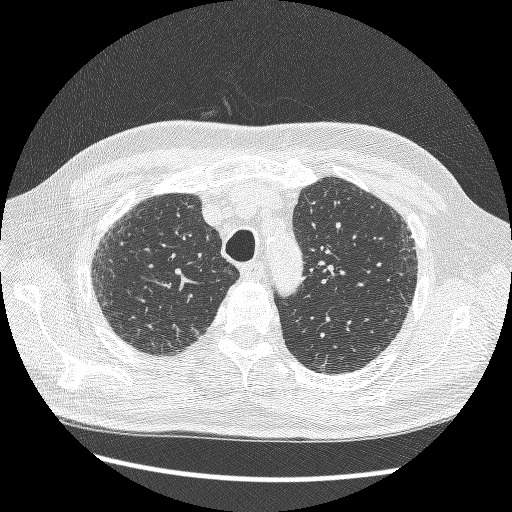
Chest CT, axial plane, 120 kVp, kernel BONE. Slice 204/264 from the bottom of the scan; thickness 1.25 mm; image width 360 mm.
Pulmonary nodule outlined by three of the four readers, two of them on this slice; box left=411, top=235, right=414, bottom=238 (the union of the readers' outlines on this slice); longest diameter on this slice 2.3 mm on average over the two outlines (2.0–2.5 mm). The readers' prevailing ratings and who disagreed, for the whole nodule: texture 5/5 (solid) from all three readers; most readers (two of three) put margin at 5/5 (circumscribed), others 4/5 (one); sphericity split among the readers: 1/5 (linear) (one), 2/5 (one), 3/5 (ovoid) (one); calcification solid calcification, all three readers agreeing; internal structure soft tissue, all three readers agreeing; subtlety split among the readers: 1/5 (one), 2/5 (one), 4/5 (one); malignancy likelihood 1/5 from all three readers. Scale key (1–5): texture non-solid→solid, margin indistinct→circumscribed, sphericity linear→round, subtlety extremely subtle→obvious, malignancy likelihood highly unlikely→highly suspicious of cancer. Box edges are in pixels from the top-left corner of the image.